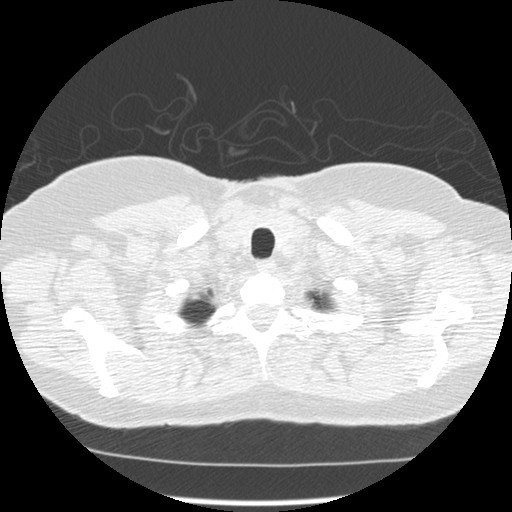
Slice 448/490 of a chest CT, counting up from the lowest; image width 330 mm, slice thickness 1.25 mm. Pulmonary nodule, outlined by one of the four readers. Box on this slice left=191, top=294, right=202, bottom=301, that reader's outline on this slice; longest diameter on this slice 7.2 mm. That reader's ratings, for the whole nodule: texture 5/5 (solid); margin 4/5; sphericity 3/5 (ovoid); calcification absent; internal structure soft tissue; subtlety 5/5; malignancy likelihood 2/5. Scale key (1–5): texture non-solid→solid, margin indistinct→circumscribed, sphericity linear→round, subtlety extremely subtle→obvious, malignancy likelihood highly unlikely→highly suspicious of cancer. Box edges are in pixels from the top-left corner of the image.
Tube voltage 120 kVp; convolution kernel STANDARD.